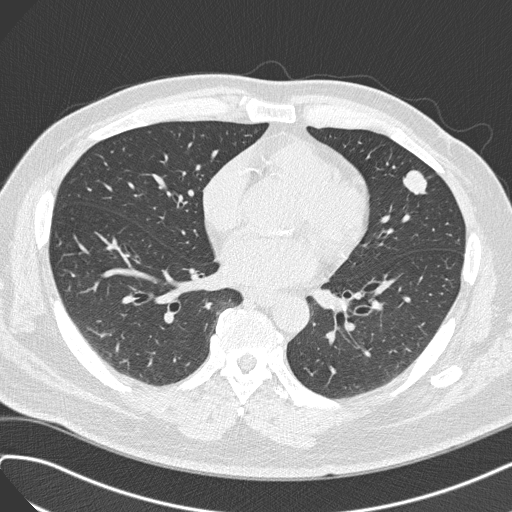
One axial slice (147 of 308, counting up from the lowest) of a chest CT acquired at 120 kVp with the B45f kernel; the image is 360 mm wide and the slice is 1.00 mm thick.
Pulmonary nodule outlined by all four readers; box left=402, top=170, right=428, bottom=195 (the union of the readers' outlines on this slice); median longest diameter on this slice 19.6 mm (readers' outlines 18.6–21.7 mm). Ratings, median across the readers with their spread, for the whole nodule: texture 5/5 (solid), all four readers agreeing; margin 4.5/5 at the median of four readers, spread 4/5 to 5/5 (circumscribed); median sphericity 4/5 (readers ranged 3/5 (ovoid) to 5/5 (round)); calcification absent, all four readers agreeing; internal structure soft tissue, all four readers agreeing; subtlety 5/5, all four readers agreeing; median malignancy likelihood 3.5/5 (readers ranged 3–5). Scale key (1–5): texture non-solid→solid, margin indistinct→circumscribed, sphericity linear→round, subtlety extremely subtle→obvious, malignancy likelihood highly unlikely→highly suspicious of cancer. Box edges are in pixels from the top-left corner of the image.